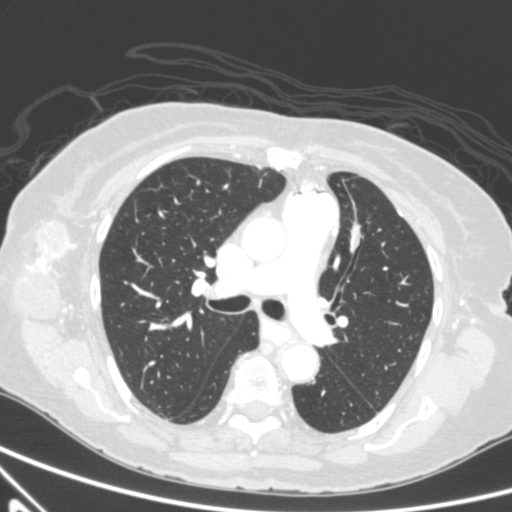
Axial chest CT slice 354 of 590 (counted from the lowest slice); 0.90 mm thick, image width 321 mm. Pulmonary nodule outlined by all four readers, three of them on this slice; box left=353, top=224, right=363, bottom=250 (the union of the readers' outlines on this slice); longest diameter on this slice 13.6 mm on average over the three outlines (10.3–16.0 mm). The readers' prevailing ratings and who disagreed, for the whole nodule: texture 5/5 (solid) from all four readers; margin 4/5 by two of four readers; the rest gave 3/5 (one), 5/5 (circumscribed) (one); sphericity split among the readers: 3/5 (ovoid) (two), 4/5 (two); calcification absent from all four readers; internal structure soft tissue from all four readers; most readers (three of four) put subtlety at 5/5, others 4/5 (one); malignancy likelihood split among the readers: 3/5 (two), 5/5 (two). Scale key (1–5): texture non-solid→solid, margin indistinct→circumscribed, sphericity linear→round, subtlety extremely subtle→obvious, malignancy likelihood highly unlikely→highly suspicious of cancer. Box edges are in pixels from the top-left corner of the image.
Acquired at 120 kVp and reconstructed with the B kernel.